Axial chest CT slice 83 of 143 (counted from the lowest slice); tube voltage 130 kVp, convolution kernel B31s; slices 3.00 mm thick, image width 325 mm.
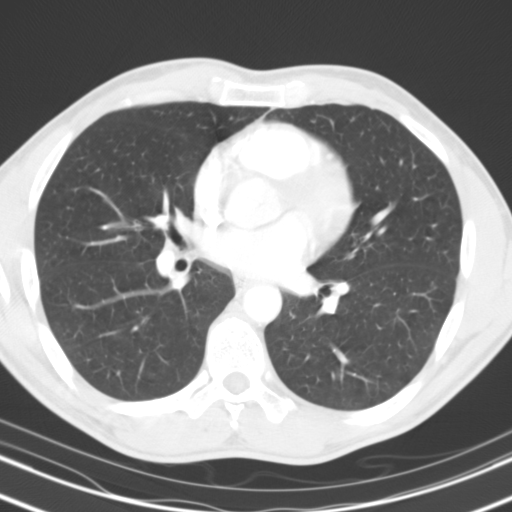
None of the four readers outlined a nodule of 3 mm or more on this slice.